Axial chest CT slice 168 of 244 (counted from the lowest slice); tube voltage 120 kVp, convolution kernel BONE; slices 1.25 mm thick, image width 373 mm.
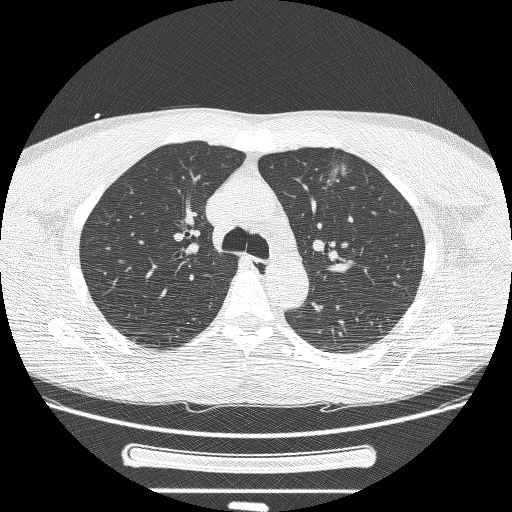
Pulmonary nodule outlined by three of the four readers, two of them on this slice; box left=325, top=161, right=351, bottom=188 (the union of the readers' outlines on this slice); longest diameter on this slice 18.7 mm on average over the two outlines (14.1–23.3 mm). The readers' prevailing ratings and who disagreed, for the whole nodule: texture 5/5 (solid) by two of three readers; the rest gave 3/5 (part-solid) (one); margin split among the readers: 1/5 (indistinct) (one), 2/5 (one), 3/5 (one); sphericity split among the readers: 2/5 (one), 3/5 (ovoid) (one), 4/5 (one); calcification absent, all three readers agreeing; internal structure soft tissue from all three readers; subtlety 5/5 from all three readers; most readers (two of three) put malignancy likelihood at 5/5, others 3/5 (one). Scale key (1–5): texture non-solid→solid, margin indistinct→circumscribed, sphericity linear→round, subtlety extremely subtle→obvious, malignancy likelihood highly unlikely→highly suspicious of cancer. Box edges are in pixels from the top-left corner of the image.